One axial slice (63 of 241, counting up from the lowest) of a chest CT acquired at 120 kVp with the BONE kernel; the image is 312 mm wide and the slice is 1.25 mm thick.
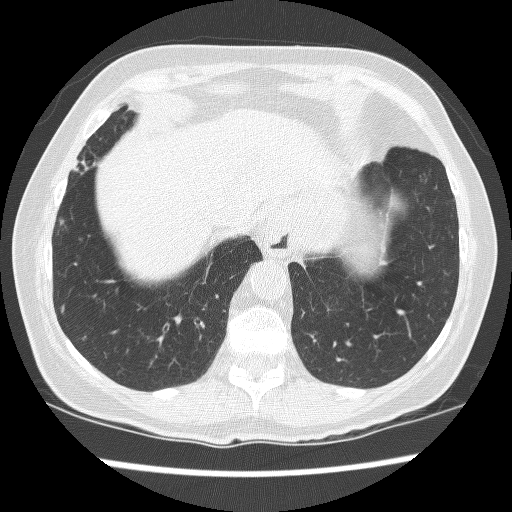
Pulmonary nodule, outlined by one of the four readers. Box on this slice left=58, top=216, right=65, bottom=226, that reader's outline on this slice; longest diameter on this slice 6.2 mm. Ratings by that reader, for the whole nodule: texture 1/5 (non-solid); margin 1/5 (indistinct); sphericity 4/5; calcification absent; internal structure soft tissue; subtlety 2/5; malignancy likelihood 3/5. Scale key (1–5): texture non-solid→solid, margin indistinct→circumscribed, sphericity linear→round, subtlety extremely subtle→obvious, malignancy likelihood highly unlikely→highly suspicious of cancer. Box edges are in pixels from the top-left corner of the image.